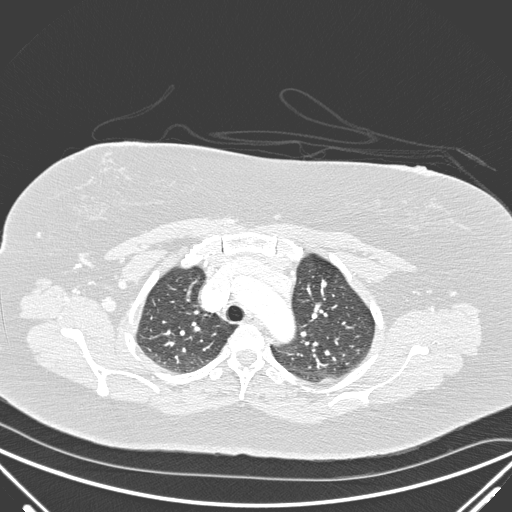
Axial chest CT slice 160 of 220 (counted from the lowest slice); tube voltage 140 kVp, convolution kernel D; slices 1.00 mm thick, image width 394 mm.
Pulmonary nodule, outlined by all four readers. Box on this slice left=321, top=280, right=327, bottom=288, the union of the readers' outlines on this slice; longest diameter on this slice 5.3 mm on average over the four outlines (3.8–6.6 mm). The readers' prevailing ratings and who disagreed, for the whole nodule: most readers (three of four) put texture at 5/5 (solid), others 4/5 (one); margin 4/5 by two of four readers; the rest gave 3/5 (one), 5/5 (circumscribed) (one); sphericity 4/5, all four readers agreeing; calcification absent from all four readers; internal structure soft tissue, all four readers agreeing; subtlety 4/5 by two of four readers; the rest gave 2/5 (one), 5/5 (one); malignancy likelihood split among the readers: 2/5 (two), 3/5 (two). Scale key (1–5): texture non-solid→solid, margin indistinct→circumscribed, sphericity linear→round, subtlety extremely subtle→obvious, malignancy likelihood highly unlikely→highly suspicious of cancer. Box edges are in pixels from the top-left corner of the image.